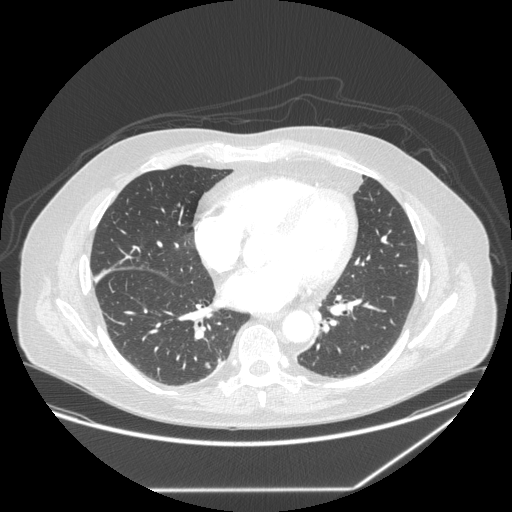
This is axial slice 120 of 258 (slice 1 is the lowest) of a chest CT; the image is 440 mm wide and the slice is 1.25 mm thick. Pulmonary nodule, outlined by all four readers. Box on this slice left=204, top=361, right=211, bottom=369, the union of the readers' outlines on this slice; median longest diameter on this slice 7.0 mm (readers' outlines 5.0–8.1 mm). Ratings, median across the readers with their spread, for the whole nodule: texture 5/5 (solid) from all four readers; margin 4.5/5 at the median of four readers, spread 4/5 to 5/5 (circumscribed); median sphericity 4.5/5 (readers ranged 4/5 to 5/5 (round)); calcification absent from all four readers; internal structure soft tissue, all four readers agreeing; median subtlety 4/5 (readers ranged 3–5); malignancy likelihood 3/5 at the median of four readers, spread 2–4. Scale key (1–5): texture non-solid→solid, margin indistinct→circumscribed, sphericity linear→round, subtlety extremely subtle→obvious, malignancy likelihood highly unlikely→highly suspicious of cancer. Box edges are in pixels from the top-left corner of the image.
Acquired at 120 kVp and reconstructed with the STANDARD kernel.